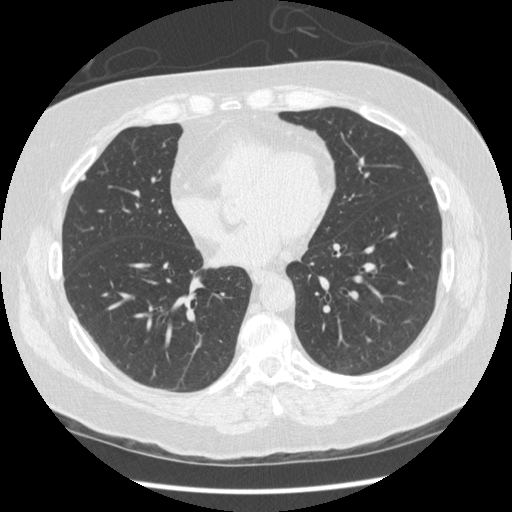
This is axial slice 170 of 436 (slice 1 is the lowest) of a chest CT; the image is 360 mm wide and the slice is 1.25 mm thick. Pulmonary nodule at left=79, top=174, right=86, bottom=182 (box = the union of the readers' outlines on this slice), outlined by three of the four readers; median longest diameter on this slice 6.5 mm (readers' outlines 4.5–7.0 mm). Ratings, median across the readers with their spread, for the whole nodule: texture 5/5 (solid), all three readers agreeing; margin 5/5 (circumscribed) at the median of three readers, spread 4/5 to 5/5 (circumscribed); median sphericity 3/5 (ovoid) (readers ranged 2/5 to 4/5); calcification absent from all three readers; internal structure soft tissue, all three readers agreeing; median subtlety 5/5 (readers ranged 3–5); malignancy likelihood 2/5, all three readers agreeing. Scale key (1–5): texture non-solid→solid, margin indistinct→circumscribed, sphericity linear→round, subtlety extremely subtle→obvious, malignancy likelihood highly unlikely→highly suspicious of cancer. Box edges are in pixels from the top-left corner of the image.
Tube voltage 120 kVp; convolution kernel STANDARD.